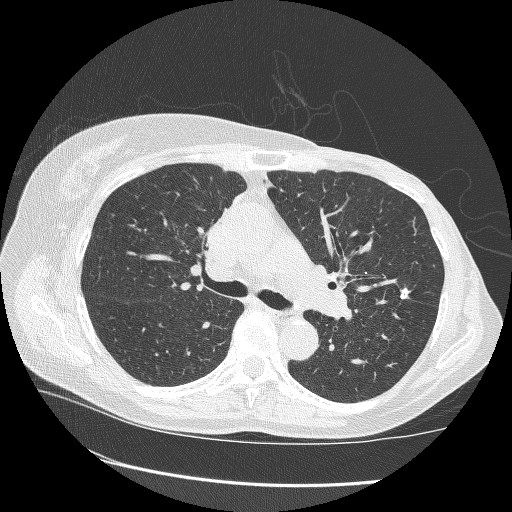
One axial slice (181 of 265, counting up from the lowest) of a chest CT acquired at 120 kVp with the BONE kernel; the image is 340 mm wide and the slice is 1.25 mm thick.
Pulmonary nodule, outlined by all four readers. Box on this slice left=400, top=287, right=412, bottom=299, the union of the readers' outlines on this slice; longest diameter on this slice 5.1–9.2 mm across the four outlines. The readers' ratings, as ranges where they differ, for the whole nodule: texture 5/5 (solid) from all four readers; margin from 4/5 to 5/5 (circumscribed) across the four readers; sphericity from 3/5 (ovoid) to 5/5 (round) across the four readers; calcification: solid calcification (three), absent (one); internal structure soft tissue, all four readers agreeing; subtlety 4–5/5 (the readers disagree); malignancy likelihood rated between 1 and 4 out of 5 by the four readers. Scale key (1–5): texture non-solid→solid, margin indistinct→circumscribed, sphericity linear→round, subtlety extremely subtle→obvious, malignancy likelihood highly unlikely→highly suspicious of cancer. Box edges are in pixels from the top-left corner of the image.